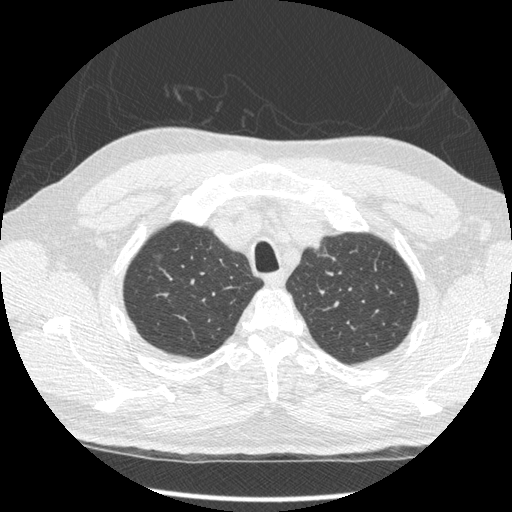
Chest CT, axial plane, 120 kVp, kernel STANDARD. Slice 380/452 from the bottom of the scan; thickness 1.25 mm; image width 360 mm.
Pulmonary nodule outlined by three of the four readers, one of them on this slice; box left=154, top=255, right=162, bottom=262 (the one reader's outline on this slice); longest diameter on this slice 6.0 mm. Ratings, median across the readers with their spread, for the whole nodule: texture 1/5 (non-solid) at the median of three readers, spread 1/5 (non-solid) to 4/5; margin 2/5 at the median of three readers, spread 2/5 to 3/5; sphericity 4/5 at the median of three readers, spread 3/5 (ovoid) to 5/5 (round); calcification absent, all three readers agreeing; internal structure soft tissue from all three readers; median subtlety 1/5 (readers ranged 1–4); median malignancy likelihood 3/5 (readers ranged 3–5). Scale key (1–5): texture non-solid→solid, margin indistinct→circumscribed, sphericity linear→round, subtlety extremely subtle→obvious, malignancy likelihood highly unlikely→highly suspicious of cancer. Box edges are in pixels from the top-left corner of the image.